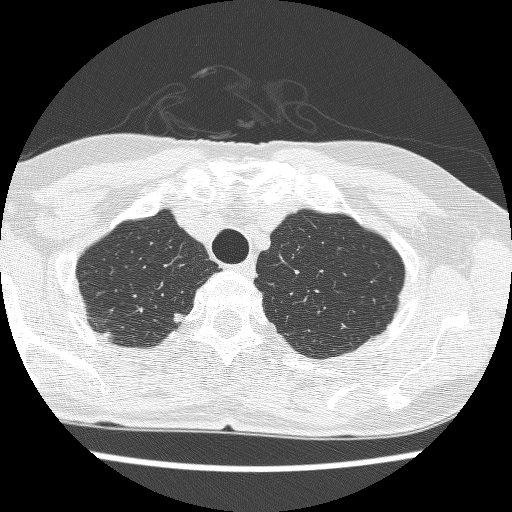
One axial slice (206 of 241, counting up from the lowest) of a chest CT acquired at 120 kVp with the BONE kernel; the image is 300 mm wide and the slice is 1.25 mm thick.
Pulmonary nodule at left=173, top=313, right=185, bottom=323 (box = the union of the readers' outlines on this slice), outlined by two of the four readers; longest diameter on this slice 7.8 mm on average over the two outlines (7.2–8.5 mm). The readers' prevailing ratings and who disagreed, for the whole nodule: texture split among the readers: 4/5 (one), 5/5 (solid) (one); margin split among the readers: 4/5 (one), 5/5 (circumscribed) (one); sphericity split among the readers: 4/5 (one), 5/5 (round) (one); calcification absent from both readers; internal structure soft tissue, both readers agreeing; subtlety split among the readers: 4/5 (one), 5/5 (one); malignancy likelihood 4/5 from both readers. Scale key (1–5): texture non-solid→solid, margin indistinct→circumscribed, sphericity linear→round, subtlety extremely subtle→obvious, malignancy likelihood highly unlikely→highly suspicious of cancer. Box edges are in pixels from the top-left corner of the image.